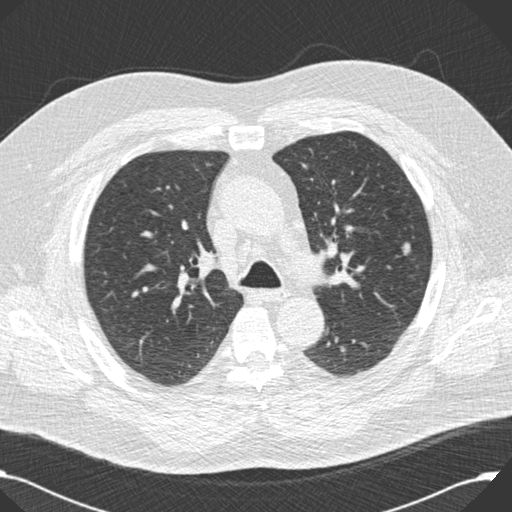
One axial slice (116 of 176, counting up from the lowest) of a chest CT acquired at 120 kVp with the B30f kernel; the image is 380 mm wide and the slice is 2.00 mm thick.
Pulmonary nodule at left=400, top=241, right=411, bottom=256 (box = the union of the readers' outlines on this slice), outlined by all four readers; median longest diameter on this slice 10.5 mm (readers' outlines 10.3–12.0 mm). Median ratings and the readers' spread, for the whole nodule: texture 5/5 (solid), all four readers agreeing; margin 5/5 (circumscribed) at the median of four readers, spread 4/5 to 5/5 (circumscribed); median sphericity 4/5 (readers ranged 4/5 to 5/5 (round)); calcification split among the readers: absent (two), non-central calcification (two); internal structure soft tissue from all four readers; subtlety 5/5 at the median of four readers, spread 3–5; malignancy likelihood 2.5/5 at the median of four readers, spread 2–4. Scale key (1–5): texture non-solid→solid, margin indistinct→circumscribed, sphericity linear→round, subtlety extremely subtle→obvious, malignancy likelihood highly unlikely→highly suspicious of cancer. Box edges are in pixels from the top-left corner of the image.